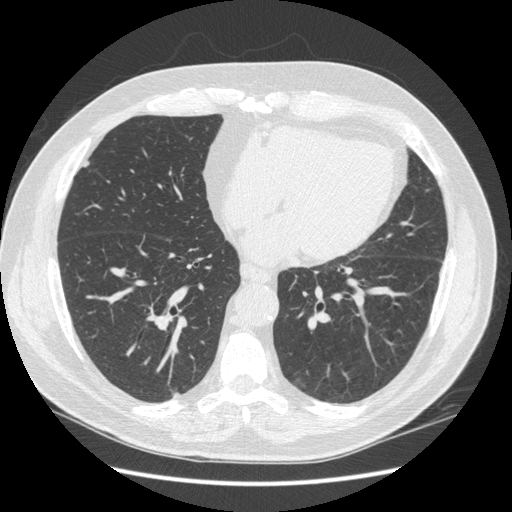
Slice 183/462 of a chest CT, counting up from the lowest; image width 380 mm, slice thickness 1.25 mm. Pulmonary nodule, outlined by all four readers, two of them on this slice. Box on this slice left=84, top=162, right=88, bottom=168, the union of the readers' outlines on this slice; median longest diameter on this slice 4.5 mm (readers' outlines 4.3–4.8 mm). Ratings, median across the readers with their spread, for the whole nodule: texture 5/5 (solid), all four readers agreeing; median margin 4.5/5 (readers ranged 4/5 to 5/5 (circumscribed)); sphericity 4.5/5 at the median of four readers, spread 2/5 to 5/5 (round); calcification absent from all four readers; internal structure soft tissue, all four readers agreeing; median subtlety 3.5/5 (readers ranged 3–4); median malignancy likelihood 2.5/5 (readers ranged 1–3). Scale key (1–5): texture non-solid→solid, margin indistinct→circumscribed, sphericity linear→round, subtlety extremely subtle→obvious, malignancy likelihood highly unlikely→highly suspicious of cancer. Box edges are in pixels from the top-left corner of the image.
Acquired at 120 kVp and reconstructed with the STANDARD kernel.